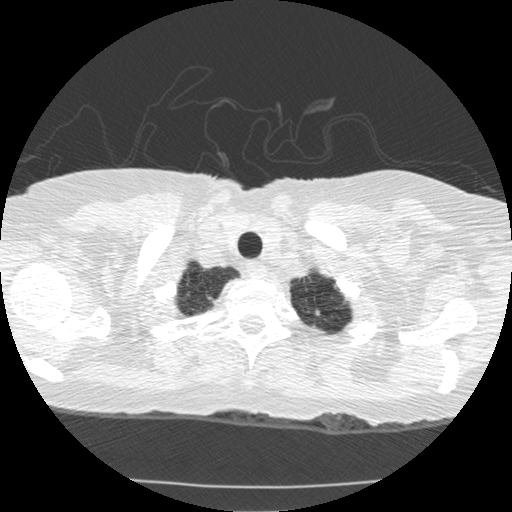
Slice 479/519 of a chest CT, counting up from the lowest; image width 330 mm, slice thickness 1.25 mm. Pulmonary nodule at left=314, top=310, right=320, bottom=316 (box = the union of the readers' outlines on this slice), outlined by two of the four readers; longest diameter on this slice 4.6 mm on average over the two outlines (4.6 mm). The readers' prevailing ratings and who disagreed, for the whole nodule: texture 5/5 (solid), both readers agreeing; margin split among the readers: 4/5 (one), 5/5 (circumscribed) (one); sphericity 4/5 from both readers; calcification absent from both readers; internal structure soft tissue from both readers; subtlety 5/5 from both readers; malignancy likelihood split among the readers: 2/5 (one), 3/5 (one). Scale key (1–5): texture non-solid→solid, margin indistinct→circumscribed, sphericity linear→round, subtlety extremely subtle→obvious, malignancy likelihood highly unlikely→highly suspicious of cancer. Box edges are in pixels from the top-left corner of the image.
Tube voltage 120 kVp; convolution kernel STANDARD.